Axial slice 73 of 241 of a chest CT (slice 1 is the lowest), reconstructed with the STANDARD kernel at 120 kVp; 1.25 mm slice thickness and 312 mm image width.
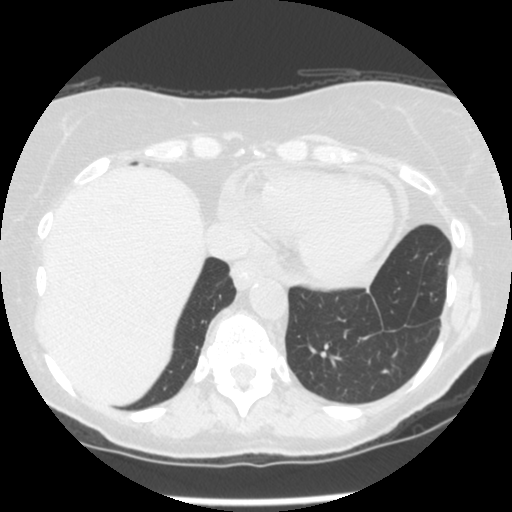
Pulmonary nodule outlined by all four readers, one of them on this slice; box left=391, top=368, right=395, bottom=373 (the one reader's outline on this slice); longest diameter on this slice 3.9 mm. Ratings, median across the readers with their spread, for the whole nodule: median texture 1.5/5 (readers ranged 1/5 (non-solid) to 3/5 (part-solid)); median margin 2.5/5 (readers ranged 2/5 to 4/5); median sphericity 4/5 (readers ranged 3/5 (ovoid) to 5/5 (round)); calcification absent, all four readers agreeing; internal structure soft tissue from all four readers; subtlety 2.5/5 at the median of four readers, spread 1–4; median malignancy likelihood 3/5 (readers ranged 2–4). Scale key (1–5): texture non-solid→solid, margin indistinct→circumscribed, sphericity linear→round, subtlety extremely subtle→obvious, malignancy likelihood highly unlikely→highly suspicious of cancer. Box edges are in pixels from the top-left corner of the image.